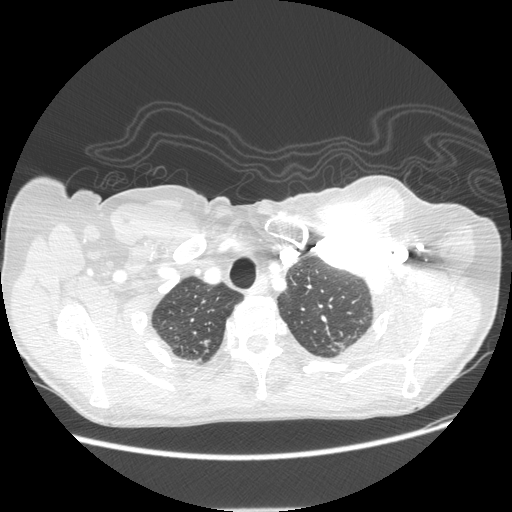
This is axial slice 193 of 232 (slice 1 is the lowest) of a chest CT; the image is 380 mm wide and the slice is 1.25 mm thick. Pulmonary nodule outlined by all four readers; box left=200, top=339, right=212, bottom=347 (the union of the readers' outlines on this slice); longest diameter on this slice 5.7 mm on average over the four outlines (3.1–9.4 mm). Ratings, by the readers' most common answer with dissent counted, for the whole nodule: texture 5/5 (solid), all four readers agreeing; margin 5/5 (circumscribed) by two of four readers; the rest gave 3/5 (one), 4/5 (one); sphericity split among the readers: 4/5 (two), 5/5 (round) (two); calcification absent, all four readers agreeing; internal structure soft tissue, all four readers agreeing; subtlety 3/5 by two of four readers; the rest gave 2/5 (one), 4/5 (one); most readers (three of four) put malignancy likelihood at 3/5, others 2/5 (one). Scale key (1–5): texture non-solid→solid, margin indistinct→circumscribed, sphericity linear→round, subtlety extremely subtle→obvious, malignancy likelihood highly unlikely→highly suspicious of cancer. Box edges are in pixels from the top-left corner of the image.
Acquired at 120 kVp and reconstructed with the STANDARD kernel.